Axial chest CT slice 64 of 101 (counted from the lowest slice); tube voltage 120 kVp, convolution kernel B31f; slices 3.00 mm thick, image width 325 mm.
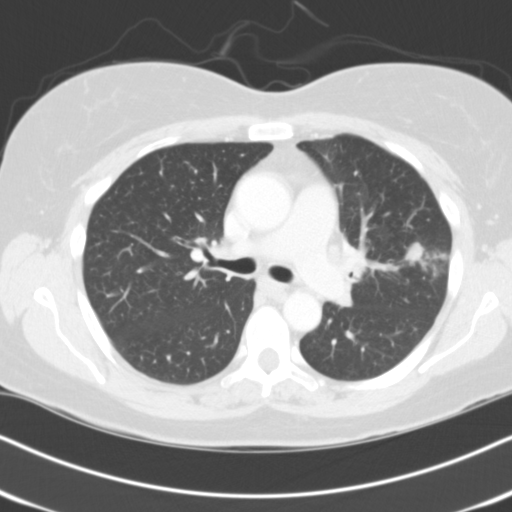
Pulmonary nodule at left=404, top=242, right=426, bottom=266 (box = the union of the readers' outlines on this slice), outlined by all four readers; median longest diameter on this slice 14.8 mm (readers' outlines 13.2–16.3 mm). Ratings, median across the readers with their spread, for the whole nodule: texture 4/5 at the median of four readers, spread 3/5 (part-solid) to 5/5 (solid); median margin 2/5 (readers ranged 1/5 (indistinct) to 5/5 (circumscribed)); sphericity 4/5 at the median of four readers, spread 3/5 (ovoid) to 4/5; calcification absent, all four readers agreeing; internal structure soft tissue, all four readers agreeing; median subtlety 4.5/5 (readers ranged 2–5); median malignancy likelihood 3.5/5 (readers ranged 2–4). Scale key (1–5): texture non-solid→solid, margin indistinct→circumscribed, sphericity linear→round, subtlety extremely subtle→obvious, malignancy likelihood highly unlikely→highly suspicious of cancer. Box edges are in pixels from the top-left corner of the image.